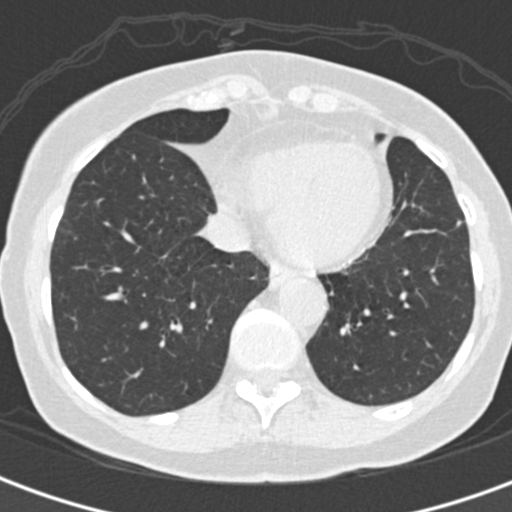
Axial chest CT slice 65 of 193 (counted from the lowest slice); tube voltage 120 kVp, convolution kernel B30f; slices 2.00 mm thick, image width 280 mm.
Pulmonary nodule at left=456, top=220, right=463, bottom=228 (box = the union of the readers' outlines on this slice), outlined by two of the four readers; longest diameter on this slice 2.7–5.0 mm across the two outlines. The readers' ratings, as ranges where they differ, for the whole nodule: texture from 2/5 to 5/5 (solid) across the two readers; margin from 4/5 to 5/5 (circumscribed) across the two readers; sphericity from 2/5 to 4/5 across the two readers; calcification absent, both readers agreeing; internal structure soft tissue, both readers agreeing; subtlety 1–4/5 (the readers disagree); malignancy likelihood 3/5, both readers agreeing. Scale key (1–5): texture non-solid→solid, margin indistinct→circumscribed, sphericity linear→round, subtlety extremely subtle→obvious, malignancy likelihood highly unlikely→highly suspicious of cancer. Box edges are in pixels from the top-left corner of the image.